Chest CT, axial plane, 120 kVp, kernel STANDARD. Slice 60/117 from the bottom of the scan; thickness 2.50 mm; image width 400 mm.
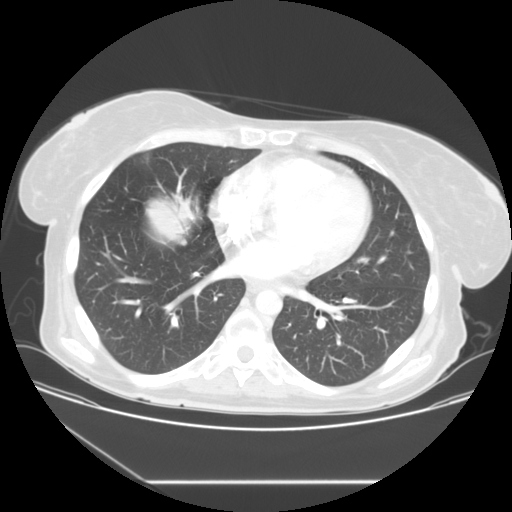
Pulmonary nodule, outlined by one of the four readers. Box on this slice left=181, top=238, right=187, bottom=246, that reader's outline on this slice; longest diameter on this slice 6.7 mm. That reader's ratings, for the whole nodule: texture 5/5 (solid); margin 3/5; sphericity 5/5 (round); calcification absent; internal structure soft tissue; subtlety 1/5; malignancy likelihood 3/5. Scale key (1–5): texture non-solid→solid, margin indistinct→circumscribed, sphericity linear→round, subtlety extremely subtle→obvious, malignancy likelihood highly unlikely→highly suspicious of cancer. Box edges are in pixels from the top-left corner of the image.